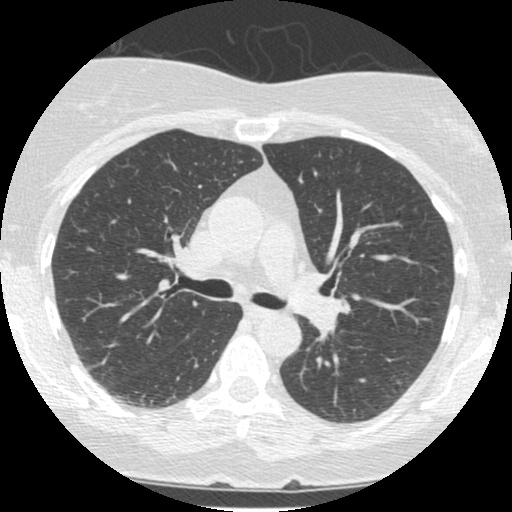
This is axial slice 204 of 372 (slice 1 is the lowest) of a chest CT; the image is 300 mm wide and the slice is 1.25 mm thick. This slice carries no reader outline of a nodule 3 mm or larger.
Acquired at 120 kVp and reconstructed with the STANDARD kernel.